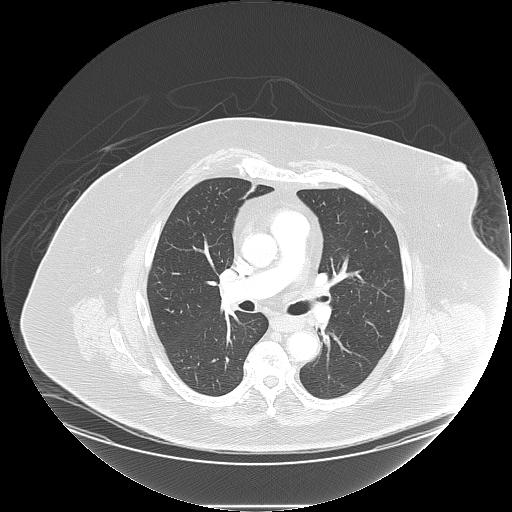
Axial chest CT slice 63 of 117 (counted from the lowest slice); tube voltage 120 kVp, convolution kernel LUNG; slices 2.50 mm thick, image width 500 mm.
This slice carries no reader outline of a nodule 3 mm or larger.